Axial chest CT slice 52 of 122 (counted from the lowest slice); tube voltage 140 kVp, convolution kernel BONE; slices 2.50 mm thick, image width 340 mm.
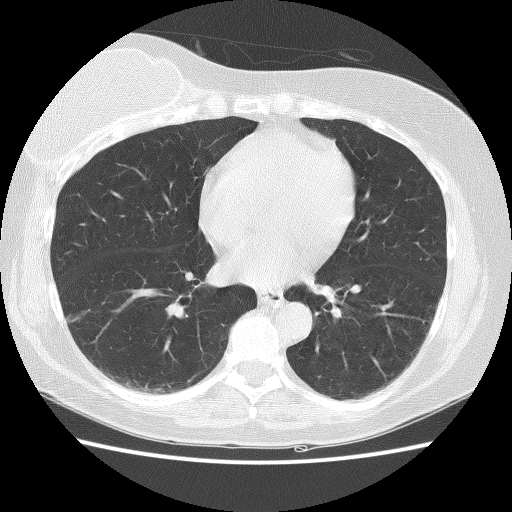
No nodule of 3 mm or larger was outlined by any of the four readers on this slice.